Axial chest CT slice 239 of 429 (counted from the lowest slice); tube voltage 120 kVp, convolution kernel STANDARD; slices 1.25 mm thick, image width 300 mm.
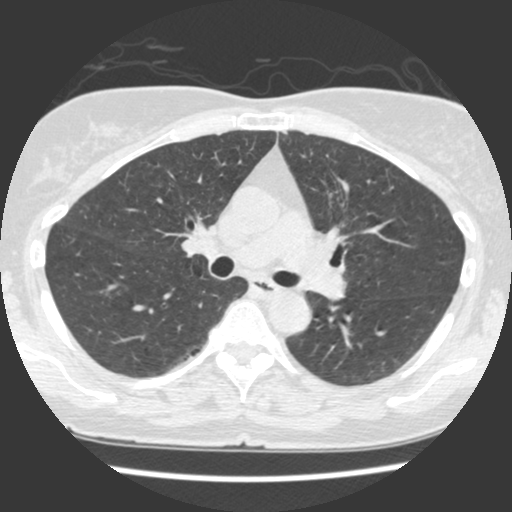
Pulmonary nodule outlined by one of the four readers; box left=283, top=131, right=287, bottom=134 (that reader's outline on this slice); longest diameter on this slice 2.6 mm. That reader's ratings, for the whole nodule: texture 5/5 (solid); margin 2/5; sphericity 2/5; calcification absent; internal structure soft tissue; subtlety 2/5; malignancy likelihood 1/5. Scale key (1–5): texture non-solid→solid, margin indistinct→circumscribed, sphericity linear→round, subtlety extremely subtle→obvious, malignancy likelihood highly unlikely→highly suspicious of cancer. Box edges are in pixels from the top-left corner of the image.